Chest CT, axial plane, 120 kVp, kernel STANDARD. Slice 378/465 from the bottom of the scan; thickness 1.25 mm; image width 360 mm.
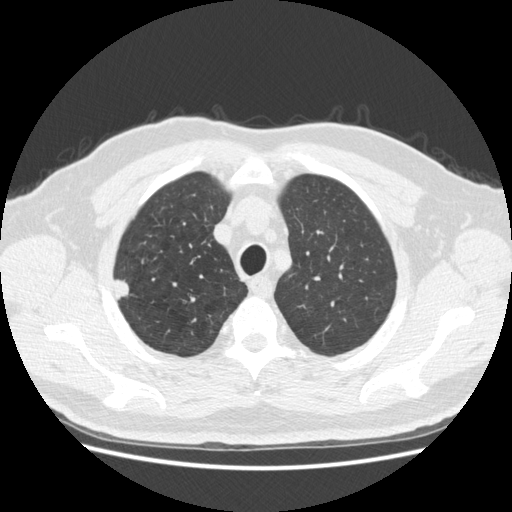
Pulmonary nodule, outlined by all four readers. Box on this slice left=112, top=278, right=130, bottom=301, the union of the readers' outlines on this slice; longest diameter on this slice 15.1 mm on average over the four outlines (11.7–16.5 mm). The readers' prevailing ratings and who disagreed, for the whole nodule: texture 5/5 (solid) from all four readers; margin 5/5 (circumscribed) by three of four readers; the rest gave 4/5 (one); sphericity 3/5 (ovoid) by two of four readers; the rest gave 4/5 (one), 5/5 (round) (one); calcification absent, all four readers agreeing; internal structure soft tissue from all four readers; most readers (three of four) put subtlety at 5/5, others 4/5 (one); malignancy likelihood 5/5 by two of four readers; the rest gave 2/5 (one), 3/5 (one). Scale key (1–5): texture non-solid→solid, margin indistinct→circumscribed, sphericity linear→round, subtlety extremely subtle→obvious, malignancy likelihood highly unlikely→highly suspicious of cancer. Box edges are in pixels from the top-left corner of the image.